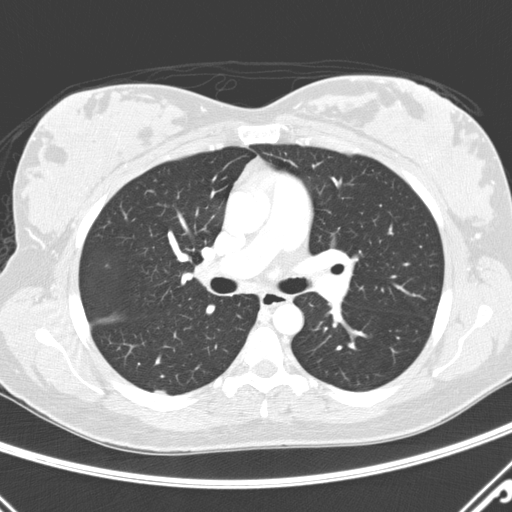
Slice 178/290 of a chest CT, counting up from the lowest; image width 332 mm, slice thickness 2.00 mm. Pulmonary nodule outlined by one of the four readers; box left=155, top=390, right=166, bottom=394 (that reader's outline on this slice); longest diameter on this slice 7.2 mm. Ratings by that reader, for the whole nodule: texture 5/5 (solid); margin 5/5 (circumscribed); sphericity 3/5 (ovoid); calcification absent; internal structure soft tissue; subtlety 5/5; malignancy likelihood 3/5. Scale key (1–5): texture non-solid→solid, margin indistinct→circumscribed, sphericity linear→round, subtlety extremely subtle→obvious, malignancy likelihood highly unlikely→highly suspicious of cancer. Box edges are in pixels from the top-left corner of the image.
Scan settings: 120 kVp, D reconstruction kernel.